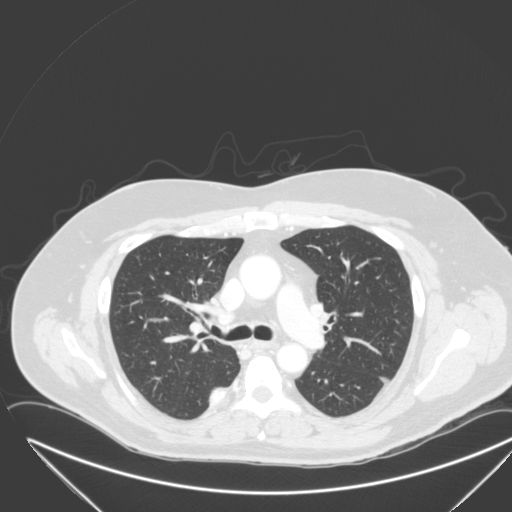
Axial chest CT slice 204 of 315 (counted from the lowest slice); 2.00 mm thick, image width 425 mm. Pulmonary nodule at left=210, top=388, right=226, bottom=406 (box = that reader's outline on this slice), outlined by one of the four readers; longest diameter on this slice 18.8 mm. Ratings by that reader, for the whole nodule: texture 5/5 (solid); margin 4/5; sphericity 2/5; calcification absent; internal structure soft tissue; subtlety 5/5; malignancy likelihood 4/5. Scale key (1–5): texture non-solid→solid, margin indistinct→circumscribed, sphericity linear→round, subtlety extremely subtle→obvious, malignancy likelihood highly unlikely→highly suspicious of cancer. Box edges are in pixels from the top-left corner of the image.
Tube voltage 120 kVp; convolution kernel B.